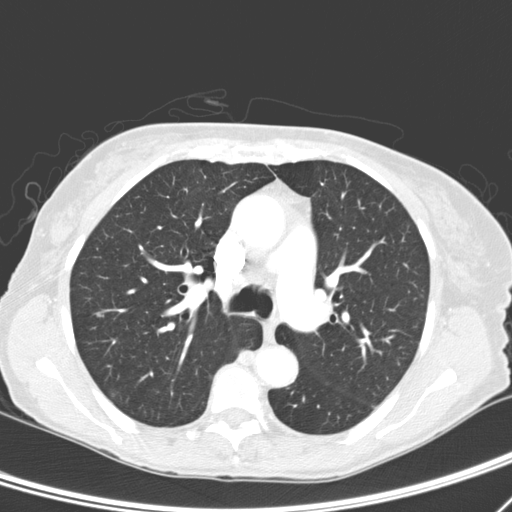
This is axial slice 185 of 276 (slice 1 is the lowest) of a chest CT; the image is 316 mm wide and the slice is 2.00 mm thick. Pulmonary nodule, outlined by one of the four readers. Box on this slice left=96, top=313, right=102, bottom=318, that reader's outline on this slice; longest diameter on this slice 4.5 mm. That reader's ratings, for the whole nodule: texture 5/5 (solid); margin 5/5 (circumscribed); sphericity 5/5 (round); calcification absent; internal structure soft tissue; subtlety 3/5; malignancy likelihood 1/5. Scale key (1–5): texture non-solid→solid, margin indistinct→circumscribed, sphericity linear→round, subtlety extremely subtle→obvious, malignancy likelihood highly unlikely→highly suspicious of cancer. Box edges are in pixels from the top-left corner of the image.
Acquired at 120 kVp and reconstructed with the D kernel.